Chest CT, axial plane, 120 kVp, kernel B30f. Slice 149/187 from the bottom of the scan; thickness 2.00 mm; image width 360 mm.
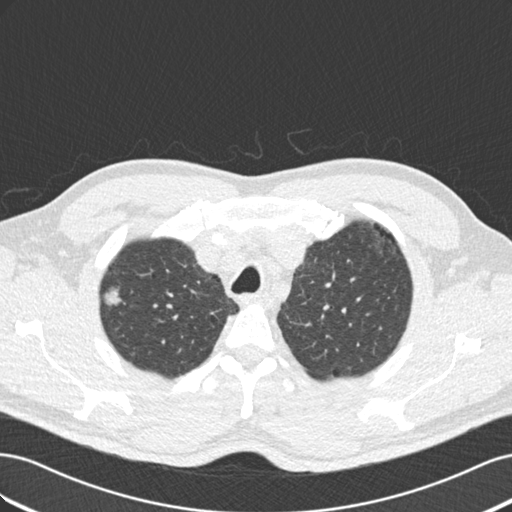
Pulmonary nodule, outlined by all four readers. Box on this slice left=103, top=285, right=124, bottom=306, the union of the readers' outlines on this slice; longest diameter on this slice 12.5–17.2 mm across the four outlines. The readers' ratings, as ranges where they differ, for the whole nodule: texture from 4/5 to 5/5 (solid) across the four readers; margin from 2/5 to 5/5 (circumscribed) across the four readers; sphericity from 2/5 to 5/5 (round) across the four readers; calcification absent from all four readers; internal structure soft tissue, all four readers agreeing; subtlety 5/5, all four readers agreeing; malignancy likelihood rated between 3 and 5 out of 5 by the four readers. Scale key (1–5): texture non-solid→solid, margin indistinct→circumscribed, sphericity linear→round, subtlety extremely subtle→obvious, malignancy likelihood highly unlikely→highly suspicious of cancer. Box edges are in pixels from the top-left corner of the image.